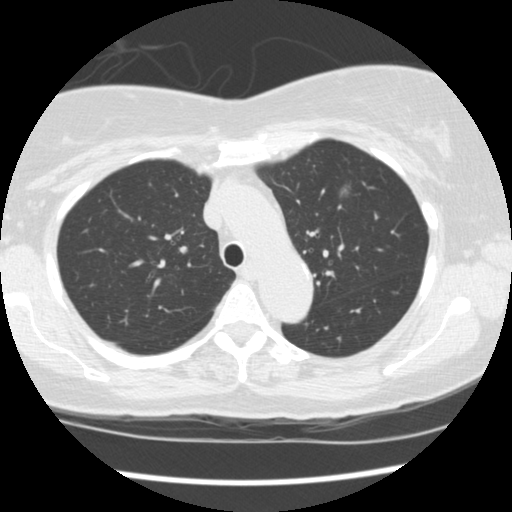
Chest CT, axial plane, 120 kVp, kernel STANDARD. Slice 108/149 from the bottom of the scan; thickness 2.50 mm; image width 320 mm.
Pulmonary nodule outlined by two of the four readers; box left=340, top=185, right=350, bottom=197 (the union of the readers' outlines on this slice); longest diameter on this slice 9.3 mm on average over the two outlines (9.3 mm). The readers' prevailing ratings and who disagreed, for the whole nodule: texture split among the readers: 1/5 (non-solid) (one), 2/5 (one); margin split among the readers: 1/5 (indistinct) (one), 2/5 (one); sphericity 3/5 (ovoid) from both readers; calcification absent, both readers agreeing; internal structure soft tissue from both readers; subtlety split among the readers: 1/5 (one), 2/5 (one); malignancy likelihood split among the readers: 2/5 (one), 3/5 (one). Scale key (1–5): texture non-solid→solid, margin indistinct→circumscribed, sphericity linear→round, subtlety extremely subtle→obvious, malignancy likelihood highly unlikely→highly suspicious of cancer. Box edges are in pixels from the top-left corner of the image.